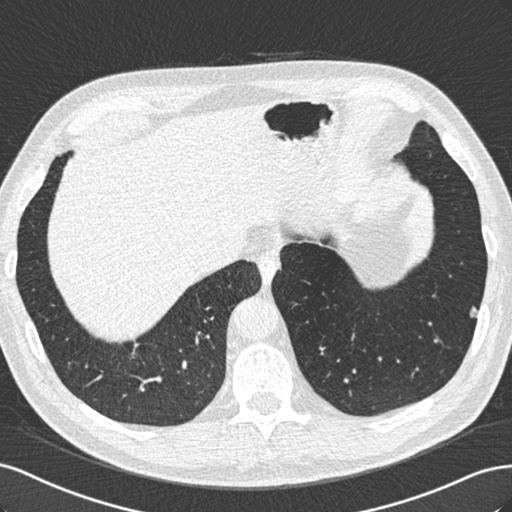
Slice 190/529 of a chest CT, counting up from the lowest; image width 360 mm, slice thickness 0.75 mm. Two pulmonary nodules on this slice, listed from the image's left to its right. (1) Pulmonary nodule outlined by two of the four readers, one of them on this slice; box left=134, top=342, right=138, bottom=347 (the one reader's outline on this slice); longest diameter on this slice 3.8 mm. Median ratings and the readers' spread, for the whole nodule: texture 5/5 (solid) from both readers; margin 5/5 (circumscribed), both readers agreeing; median sphericity 4.5/5 (readers ranged 4/5 to 5/5 (round)); calcification solid calcification, both readers agreeing; internal structure soft tissue, both readers agreeing; subtlety 4.5/5 at the median of two readers, spread 4–5; malignancy likelihood 1/5, both readers agreeing. (2) Pulmonary nodule at left=470, top=306, right=478, bottom=318 (box = the union of the readers' outlines on this slice), outlined by three of the four readers; the three outlines give a longest diameter on this slice between 6.7 and 8.6 mm. Ratings across the readers, for the whole nodule: texture from 4/5 to 5/5 (solid) across the three readers; margin from 4/5 to 5/5 (circumscribed) across the three readers; sphericity 5/5 (round), all three readers agreeing; calcification absent from all three readers; internal structure soft tissue from all three readers; subtlety from 3/5 to 5/5 across the three readers; malignancy likelihood 2–4/5 (the readers disagree). Scale key (1–5): texture non-solid→solid, margin indistinct→circumscribed, sphericity linear→round, subtlety extremely subtle→obvious, malignancy likelihood highly unlikely→highly suspicious of cancer. Box edges are in pixels from the top-left corner of the image.
Tube voltage 120 kVp; convolution kernel B30f.